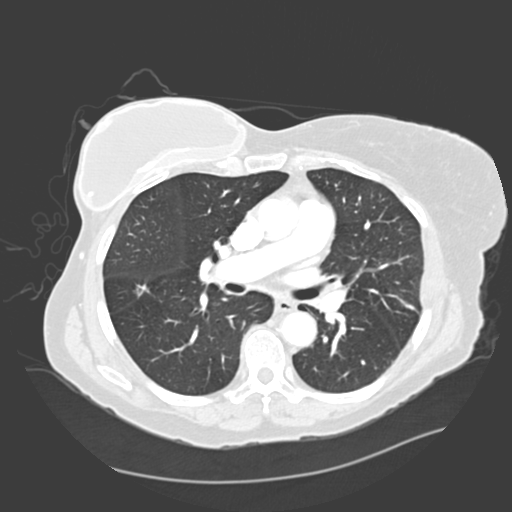
Axial chest CT slice 182 of 328 (counted from the lowest slice); tube voltage 120 kVp, convolution kernel D; slices 2.00 mm thick, image width 380 mm.
Pulmonary nodule, outlined by all four readers. Box on this slice left=132, top=284, right=149, bottom=299, the union of the readers' outlines on this slice; median longest diameter on this slice 11.3 mm (readers' outlines 6.3–12.7 mm). Median ratings and the readers' spread, for the whole nodule: median texture 3.5/5 (readers ranged 3/5 (part-solid) to 5/5 (solid)); margin 2.5/5 at the median of four readers, spread 2/5 to 4/5; median sphericity 3/5 (ovoid) (readers ranged 2/5 to 3/5 (ovoid)); calcification absent, all four readers agreeing; internal structure soft tissue from all four readers; median subtlety 5/5 (readers ranged 4–5); malignancy likelihood 4/5 at the median of four readers, spread 3–5. Scale key (1–5): texture non-solid→solid, margin indistinct→circumscribed, sphericity linear→round, subtlety extremely subtle→obvious, malignancy likelihood highly unlikely→highly suspicious of cancer. Box edges are in pixels from the top-left corner of the image.